One axial slice (43 of 111, counting up from the lowest) of a chest CT acquired at 135 kVp with the FC01 kernel; the image is 385 mm wide and the slice is 3.00 mm thick.
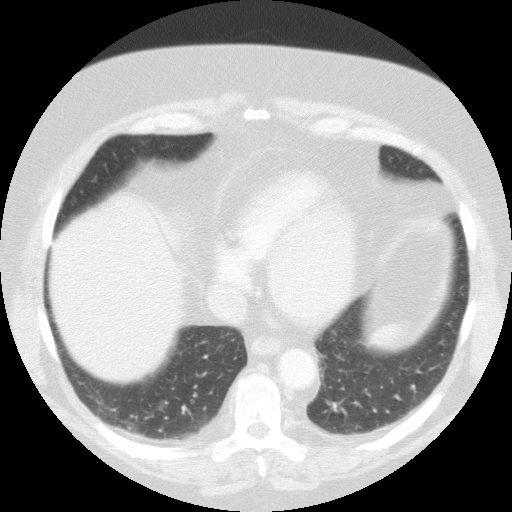
Pulmonary nodule at left=160, top=400, right=167, bottom=407 (box = the union of the readers' outlines on this slice), outlined by all four readers, two of them on this slice; median longest diameter on this slice 5.9 mm (readers' outlines 5.9 mm). Median ratings and the readers' spread, for the whole nodule: texture 5/5 (solid) from all four readers; margin 5/5 (circumscribed), all four readers agreeing; sphericity 5/5 (round), all four readers agreeing; calcification absent from all four readers; internal structure soft tissue, all four readers agreeing; median subtlety 4.5/5 (readers ranged 3–5); malignancy likelihood 3.5/5 at the median of four readers, spread 2–5. Scale key (1–5): texture non-solid→solid, margin indistinct→circumscribed, sphericity linear→round, subtlety extremely subtle→obvious, malignancy likelihood highly unlikely→highly suspicious of cancer. Box edges are in pixels from the top-left corner of the image.